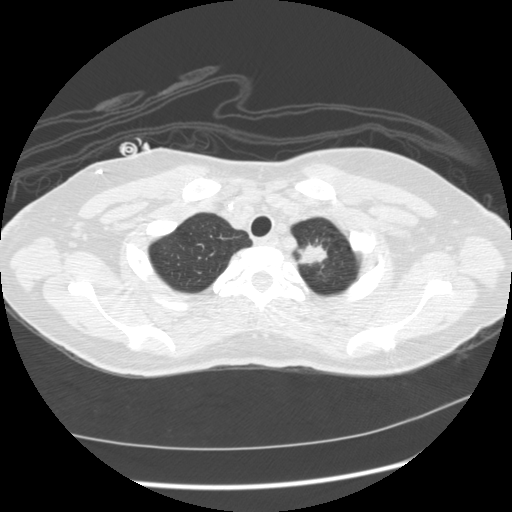
Slice 180/209 of a chest CT, counting up from the lowest; image width 355 mm, slice thickness 1.25 mm. Pulmonary nodule, outlined by all four readers. Box on this slice left=296, top=240, right=330, bottom=267, the union of the readers' outlines on this slice; the four outlines give a longest diameter on this slice between 20.0 and 24.6 mm. The readers' ratings, as ranges where they differ, for the whole nodule: texture from 4/5 to 5/5 (solid) across the four readers; margin from 3/5 to 4/5 across the four readers; sphericity from 2/5 to 5/5 (round) across the four readers; calcification absent, all four readers agreeing; internal structure soft tissue from all four readers; subtlety 5/5, all four readers agreeing; malignancy likelihood rated between 3 and 5 out of 5 by the four readers. Scale key (1–5): texture non-solid→solid, margin indistinct→circumscribed, sphericity linear→round, subtlety extremely subtle→obvious, malignancy likelihood highly unlikely→highly suspicious of cancer. Box edges are in pixels from the top-left corner of the image.
Tube voltage 120 kVp; convolution kernel STANDARD.